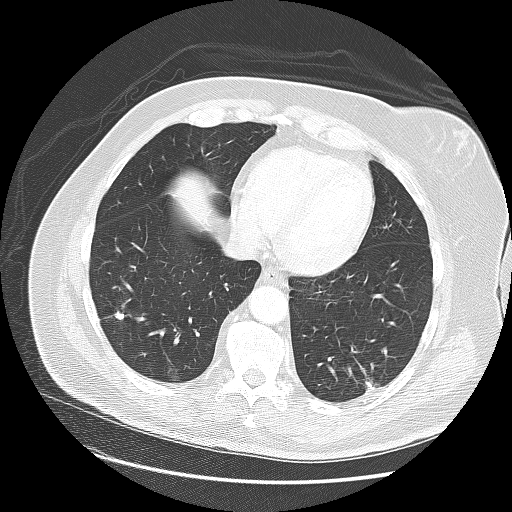
This is axial slice 53 of 140 (slice 1 is the lowest) of a chest CT; the image is 400 mm wide and the slice is 2.50 mm thick. Pulmonary nodule, outlined by all four readers. Box on this slice left=114, top=312, right=125, bottom=320, the union of the readers' outlines on this slice; median longest diameter on this slice 7.9 mm (readers' outlines 6.6–8.4 mm). Median ratings and the readers' spread, for the whole nodule: texture 5/5 (solid), all four readers agreeing; median margin 5/5 (circumscribed) (readers ranged 4/5 to 5/5 (circumscribed)); median sphericity 3.5/5 (readers ranged 3/5 (ovoid) to 5/5 (round)); calcification: solid calcification (three), absent (one); internal structure soft tissue, all four readers agreeing; subtlety 4/5 at the median of four readers, spread 4–5; median malignancy likelihood 1/5 (readers ranged 1–3). Scale key (1–5): texture non-solid→solid, margin indistinct→circumscribed, sphericity linear→round, subtlety extremely subtle→obvious, malignancy likelihood highly unlikely→highly suspicious of cancer. Box edges are in pixels from the top-left corner of the image.
Scan settings: 120 kVp, LUNG reconstruction kernel.